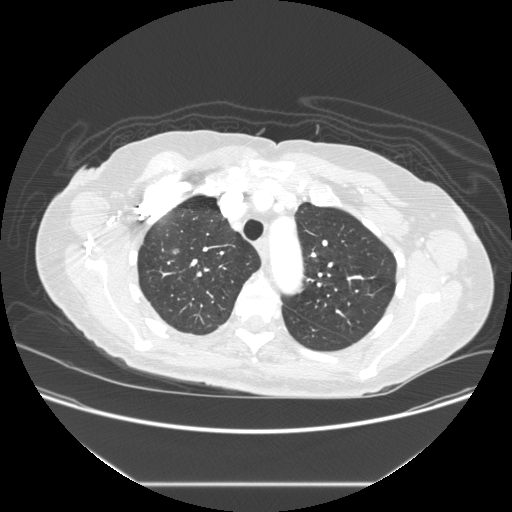
Axial chest CT slice 186 of 238 (counted from the lowest slice); tube voltage 120 kVp, convolution kernel STANDARD; slices 1.25 mm thick, image width 400 mm.
Pulmonary nodule, outlined by one of the four readers. Box on this slice left=174, top=250, right=178, bottom=253, that reader's outline on this slice; longest diameter on this slice 3.5 mm. Ratings by that reader, for the whole nodule: texture 5/5 (solid); margin 4/5; sphericity 4/5; calcification absent; internal structure soft tissue; subtlety 3/5; malignancy likelihood 3/5. Scale key (1–5): texture non-solid→solid, margin indistinct→circumscribed, sphericity linear→round, subtlety extremely subtle→obvious, malignancy likelihood highly unlikely→highly suspicious of cancer. Box edges are in pixels from the top-left corner of the image.